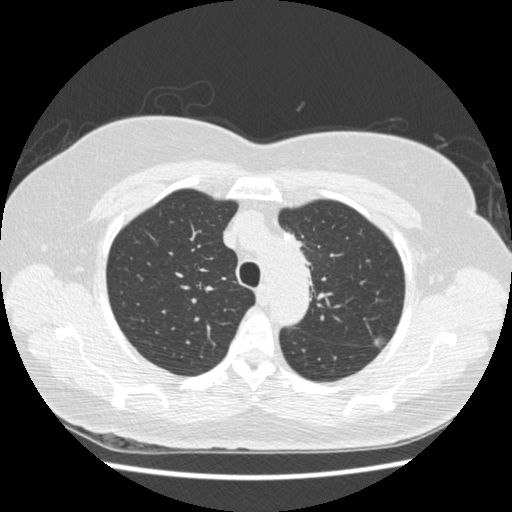
Axial chest CT slice 338 of 445 (counted from the lowest slice); tube voltage 120 kVp, convolution kernel STANDARD; slices 1.25 mm thick, image width 330 mm.
Pulmonary nodule, outlined by all four readers. Box on this slice left=372, top=336, right=386, bottom=350, the union of the readers' outlines on this slice; median longest diameter on this slice 8.5 mm (readers' outlines 7.8–9.3 mm). Ratings, median across the readers with their spread, for the whole nodule: texture 2/5 at the median of four readers, spread 1/5 (non-solid) to 4/5; median margin 4/5 (readers ranged 2/5 to 5/5 (circumscribed)); sphericity 4/5 at the median of four readers, spread 3/5 (ovoid) to 5/5 (round); calcification absent, all four readers agreeing; internal structure soft tissue from all four readers; subtlety 3/5 at the median of four readers, spread 3–5; median malignancy likelihood 4/5 (readers ranged 2–5). Scale key (1–5): texture non-solid→solid, margin indistinct→circumscribed, sphericity linear→round, subtlety extremely subtle→obvious, malignancy likelihood highly unlikely→highly suspicious of cancer. Box edges are in pixels from the top-left corner of the image.